Axial slice 164 of 305 of a chest CT (slice 1 is the lowest), reconstructed with the B kernel at 140 kVp; 2.00 mm slice thickness and 427 mm image width.
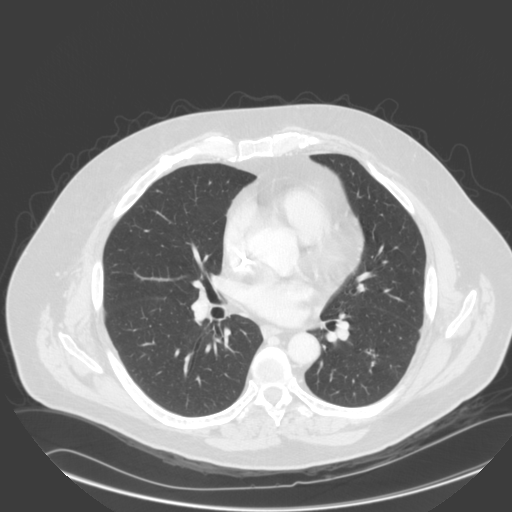
Pulmonary nodule, outlined by all four readers. Box on this slice left=370, top=354, right=378, bottom=368, the union of the readers' outlines on this slice; median longest diameter on this slice 6.1 mm (readers' outlines 4.7–12.4 mm). Median ratings and the readers' spread, for the whole nodule: texture 5/5 (solid), all four readers agreeing; median margin 4/5 (readers ranged 2/5 to 5/5 (circumscribed)); median sphericity 3/5 (ovoid) (readers ranged 1/5 (linear) to 4/5); calcification: solid calcification (three), absent (one); internal structure soft tissue from all four readers; median subtlety 5/5 (readers ranged 4–5); malignancy likelihood 1/5 at the median of four readers, spread 1–4. Scale key (1–5): texture non-solid→solid, margin indistinct→circumscribed, sphericity linear→round, subtlety extremely subtle→obvious, malignancy likelihood highly unlikely→highly suspicious of cancer. Box edges are in pixels from the top-left corner of the image.